Axial chest CT slice 165 of 461 (counted from the lowest slice); tube voltage 120 kVp, convolution kernel STANDARD; slices 1.25 mm thick, image width 330 mm.
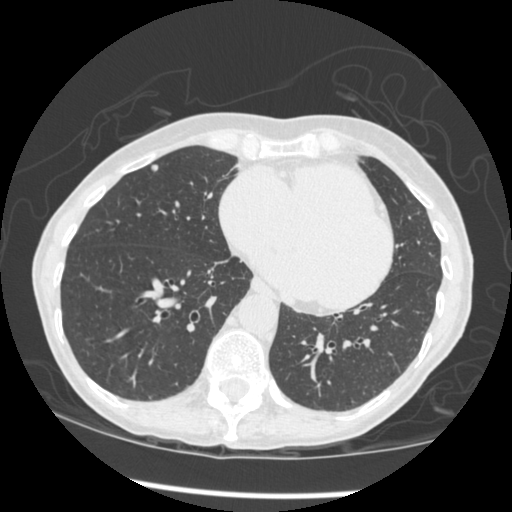
Pulmonary nodule, outlined by all four readers. Box on this slice left=151, top=164, right=159, bottom=172, the union of the readers' outlines on this slice; median longest diameter on this slice 5.5 mm (readers' outlines 5.0–5.9 mm). Ratings, median across the readers with their spread, for the whole nodule: texture 5/5 (solid), all four readers agreeing; margin 5/5 (circumscribed) from all four readers; median sphericity 5/5 (round) (readers ranged 4/5 to 5/5 (round)); calcification absent from all four readers; internal structure soft tissue from all four readers; median subtlety 4/5 (readers ranged 3–4); median malignancy likelihood 2/5 (readers ranged 1–3). Scale key (1–5): texture non-solid→solid, margin indistinct→circumscribed, sphericity linear→round, subtlety extremely subtle→obvious, malignancy likelihood highly unlikely→highly suspicious of cancer. Box edges are in pixels from the top-left corner of the image.